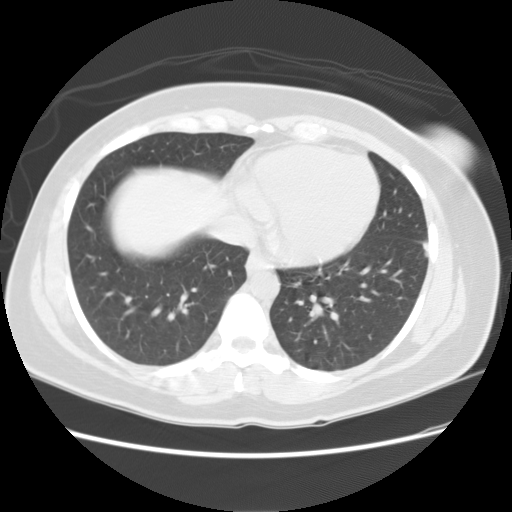
Axial chest CT slice 56 of 127 (counted from the lowest slice); 2.50 mm thick, image width 360 mm. Pulmonary nodule, outlined by all four readers, three of them on this slice. Box on this slice left=422, top=243, right=428, bottom=257, the union of the readers' outlines on this slice; longest diameter on this slice 6.0–10.5 mm across the three outlines. The readers' ratings, as ranges where they differ, for the whole nodule: texture 5/5 (solid), all four readers agreeing; margin from 4/5 to 5/5 (circumscribed) across the four readers; sphericity from 3/5 (ovoid) to 5/5 (round) across the four readers; calcification absent from all four readers; internal structure soft tissue, all four readers agreeing; subtlety 5/5, all four readers agreeing; malignancy likelihood rated between 3 and 5 out of 5 by the four readers. Scale key (1–5): texture non-solid→solid, margin indistinct→circumscribed, sphericity linear→round, subtlety extremely subtle→obvious, malignancy likelihood highly unlikely→highly suspicious of cancer. Box edges are in pixels from the top-left corner of the image.
Acquired at 120 kVp and reconstructed with the STANDARD kernel.